Chest CT, axial plane, 120 kVp, kernel B30f. Slice 125/209 from the bottom of the scan; thickness 2.00 mm; image width 320 mm.
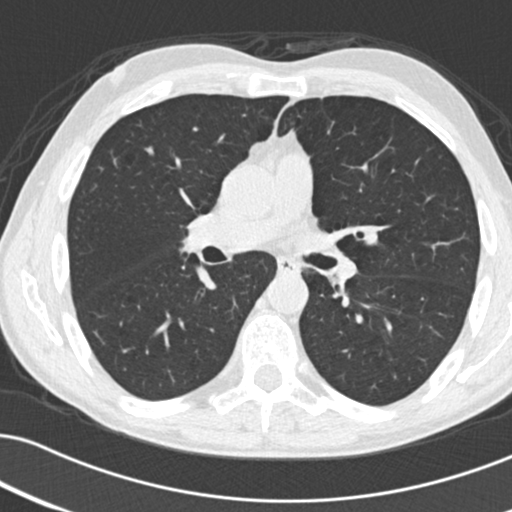
This slice carries no reader outline of a nodule 3 mm or larger.